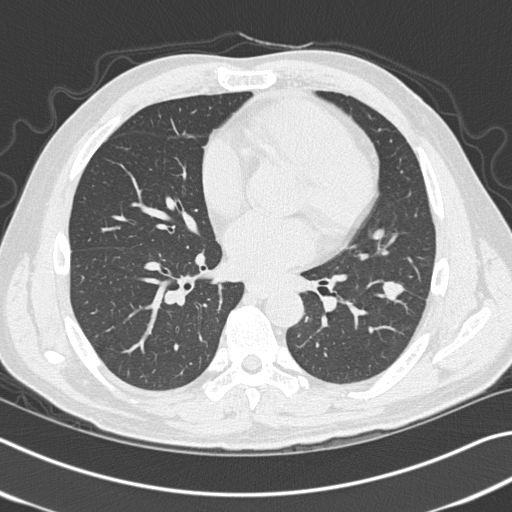
Axial slice 171 of 327 of a chest CT (slice 1 is the lowest), reconstructed with the B45f kernel at 120 kVp; 1.00 mm slice thickness and 340 mm image width.
Pulmonary nodule at left=381, top=280, right=406, bottom=301 (box = the union of the readers' outlines on this slice), outlined by all four readers; longest diameter on this slice 15.6 mm on average over the four outlines (13.7–16.9 mm). The readers' prevailing ratings and who disagreed, for the whole nodule: texture 5/5 (solid), all four readers agreeing; most readers (three of four) put margin at 5/5 (circumscribed), others 4/5 (one); sphericity 5/5 (round) by two of four readers; the rest gave 3/5 (ovoid) (one), 4/5 (one); calcification absent from all four readers; internal structure soft tissue from all four readers; most readers (three of four) put subtlety at 5/5, others 4/5 (one); malignancy likelihood 5/5 by two of four readers; the rest gave 3/5 (one), 4/5 (one). Scale key (1–5): texture non-solid→solid, margin indistinct→circumscribed, sphericity linear→round, subtlety extremely subtle→obvious, malignancy likelihood highly unlikely→highly suspicious of cancer. Box edges are in pixels from the top-left corner of the image.